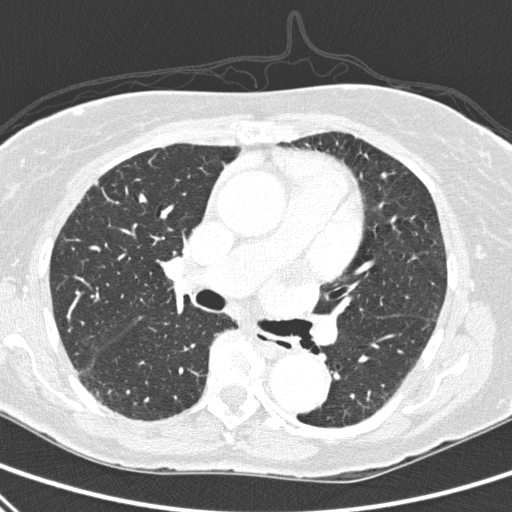
Chest CT, axial plane, 120 kVp, kernel D. Slice 182/310 from the bottom of the scan; thickness 1.00 mm; image width 329 mm.
Pulmonary nodule outlined by two of the four readers; box left=94, top=181, right=98, bottom=186 (the union of the readers' outlines on this slice); longest diameter on this slice 3.5 mm on average over the two outlines (3.2–3.7 mm). Ratings, by the readers' most common answer with dissent counted, for the whole nodule: texture 5/5 (solid), both readers agreeing; margin split among the readers: 4/5 (one), 5/5 (circumscribed) (one); sphericity split among the readers: 2/5 (one), 4/5 (one); calcification split among the readers: absent (one), non-central calcification (one); internal structure soft tissue from both readers; subtlety 5/5 from both readers; malignancy likelihood split among the readers: 1/5 (one), 3/5 (one). Scale key (1–5): texture non-solid→solid, margin indistinct→circumscribed, sphericity linear→round, subtlety extremely subtle→obvious, malignancy likelihood highly unlikely→highly suspicious of cancer. Box edges are in pixels from the top-left corner of the image.